One axial slice (103 of 295, counting up from the lowest) of a chest CT acquired at 120 kVp with the STANDARD kernel; the image is 360 mm wide and the slice is 2.50 mm thick.
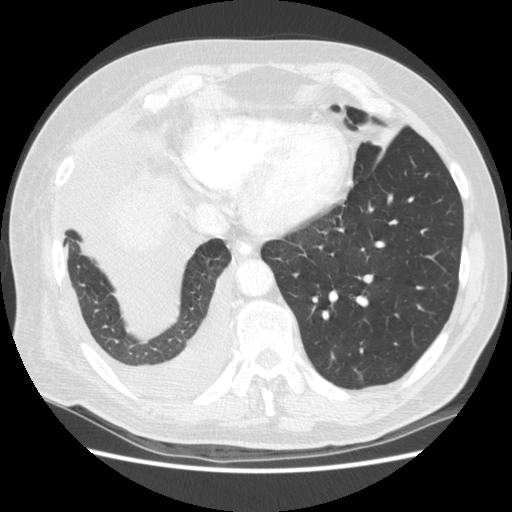
Pulmonary nodule, outlined by one of the four readers. Box on this slice left=357, top=374, right=364, bottom=385, that reader's outline on this slice; longest diameter on this slice 8.0 mm. That reader's ratings, for the whole nodule: texture 2/5; margin 3/5; sphericity 3/5 (ovoid); calcification absent; internal structure soft tissue; subtlety 5/5; malignancy likelihood 3/5. Scale key (1–5): texture non-solid→solid, margin indistinct→circumscribed, sphericity linear→round, subtlety extremely subtle→obvious, malignancy likelihood highly unlikely→highly suspicious of cancer. Box edges are in pixels from the top-left corner of the image.